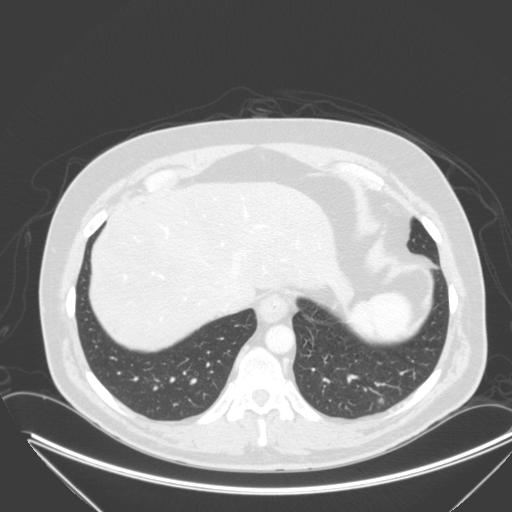
One axial slice (80 of 315, counting up from the lowest) of a chest CT acquired at 120 kVp with the B kernel; the image is 425 mm wide and the slice is 2.00 mm thick.
Pulmonary nodule at left=377, top=398, right=385, bottom=404 (box = the union of the readers' outlines on this slice), outlined by all four readers; longest diameter on this slice 4.2–6.7 mm across the four outlines. Ratings across the readers, for the whole nodule: texture 5/5 (solid), all four readers agreeing; margin from 4/5 to 5/5 (circumscribed) across the four readers; sphericity from 3/5 (ovoid) to 5/5 (round) across the four readers; calcification absent, all four readers agreeing; internal structure soft tissue from all four readers; subtlety from 4/5 to 5/5 across the four readers; malignancy likelihood rated between 3 and 4 out of 5 by the four readers. Scale key (1–5): texture non-solid→solid, margin indistinct→circumscribed, sphericity linear→round, subtlety extremely subtle→obvious, malignancy likelihood highly unlikely→highly suspicious of cancer. Box edges are in pixels from the top-left corner of the image.